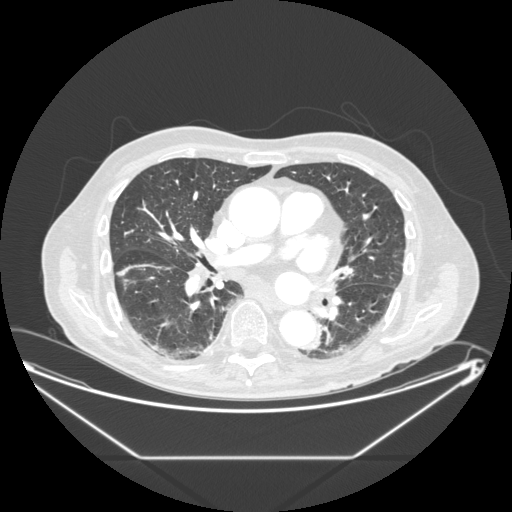
One axial slice (93 of 214, counting up from the lowest) of a chest CT acquired at 120 kVp with the STANDARD kernel; the image is 450 mm wide and the slice is 1.25 mm thick.
Pulmonary nodule at left=123, top=278, right=136, bottom=291 (box = the union of the readers' outlines on this slice), outlined by all four readers, two of them on this slice; longest diameter on this slice 11.7 mm on average over the two outlines (10.3–13.1 mm). The readers' prevailing ratings and who disagreed, for the whole nodule: texture 5/5 (solid) by three of four readers; the rest gave 4/5 (one); margin split among the readers: 2/5 (one), 3/5 (one), 4/5 (one), 5/5 (circumscribed) (one); sphericity split among the readers: 4/5 (two), 5/5 (round) (two); calcification absent from all four readers; internal structure soft tissue from all four readers; subtlety 4/5 by three of four readers; the rest gave 5/5 (one); malignancy likelihood 3/5 by three of four readers; the rest gave 5/5 (one). Scale key (1–5): texture non-solid→solid, margin indistinct→circumscribed, sphericity linear→round, subtlety extremely subtle→obvious, malignancy likelihood highly unlikely→highly suspicious of cancer. Box edges are in pixels from the top-left corner of the image.